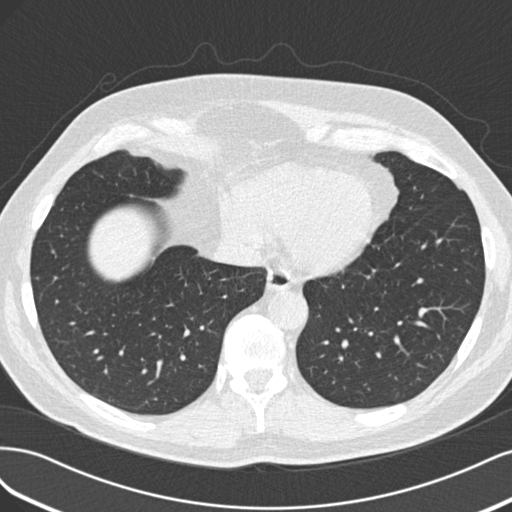
Axial chest CT slice 61 of 193 (counted from the lowest slice); 2.00 mm thick, image width 360 mm. Pulmonary nodule outlined by three of the four readers, two of them on this slice; box left=35, top=276, right=40, bottom=281 (the union of the readers' outlines on this slice); median longest diameter on this slice 3.5 mm (readers' outlines 3.0–4.1 mm). Ratings, median across the readers with their spread, for the whole nodule: median texture 5/5 (solid) (readers ranged 4/5 to 5/5 (solid)); median margin 5/5 (circumscribed) (readers ranged 4/5 to 5/5 (circumscribed)); sphericity 4/5 at the median of three readers, spread 4/5 to 5/5 (round); calcification: absent (two), central calcification (one); internal structure soft tissue, all three readers agreeing; subtlety 5/5 at the median of three readers, spread 4–5; malignancy likelihood 3/5 at the median of three readers, spread 1–4. Scale key (1–5): texture non-solid→solid, margin indistinct→circumscribed, sphericity linear→round, subtlety extremely subtle→obvious, malignancy likelihood highly unlikely→highly suspicious of cancer. Box edges are in pixels from the top-left corner of the image.
Acquired at 120 kVp and reconstructed with the B30f kernel.